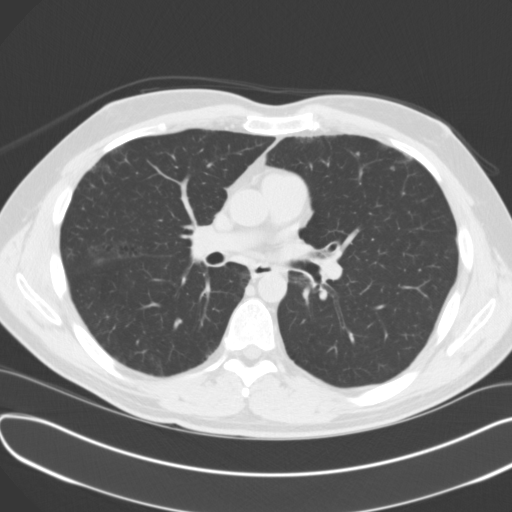
Axial chest CT slice 76 of 131 (counted from the lowest slice); tube voltage 120 kVp, convolution kernel B31f; slices 3.00 mm thick, image width 369 mm.
Pulmonary nodule, outlined by one of the four readers. Box on this slice left=390, top=166, right=395, bottom=171, that reader's outline on this slice; longest diameter on this slice 4.6 mm. That reader's ratings, for the whole nodule: texture 5/5 (solid); margin 4/5; sphericity 4/5; calcification absent; internal structure soft tissue; subtlety 2/5; malignancy likelihood 1/5. Scale key (1–5): texture non-solid→solid, margin indistinct→circumscribed, sphericity linear→round, subtlety extremely subtle→obvious, malignancy likelihood highly unlikely→highly suspicious of cancer. Box edges are in pixels from the top-left corner of the image.